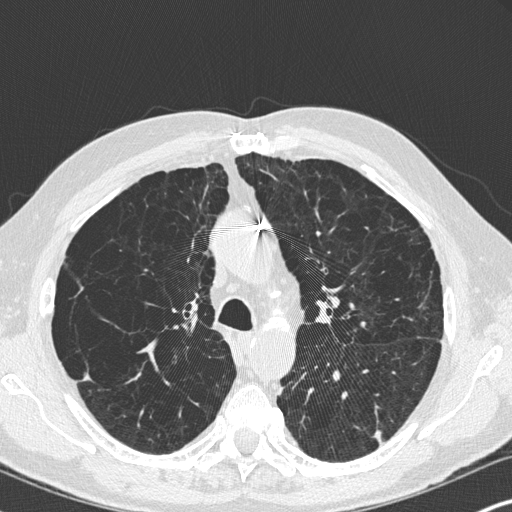
Axial chest CT slice 219 of 347 (counted from the lowest slice); tube voltage 120 kVp, convolution kernel B45f; slices 1.00 mm thick, image width 320 mm.
Pulmonary nodule at left=371, top=429, right=382, bottom=445 (box = the union of the readers' outlines on this slice), outlined by all four readers; longest diameter on this slice 8.6 mm on average over the four outlines (7.0–10.1 mm). The readers' prevailing ratings and who disagreed, for the whole nodule: texture 5/5 (solid), all four readers agreeing; margin 5/5 (circumscribed) by two of four readers; the rest gave 2/5 (one), 4/5 (one); sphericity split among the readers: 3/5 (ovoid) (two), 4/5 (two); calcification absent, all four readers agreeing; internal structure soft tissue from all four readers; most readers (three of four) put subtlety at 4/5, others 5/5 (one); malignancy likelihood 3/5, all four readers agreeing. Scale key (1–5): texture non-solid→solid, margin indistinct→circumscribed, sphericity linear→round, subtlety extremely subtle→obvious, malignancy likelihood highly unlikely→highly suspicious of cancer. Box edges are in pixels from the top-left corner of the image.